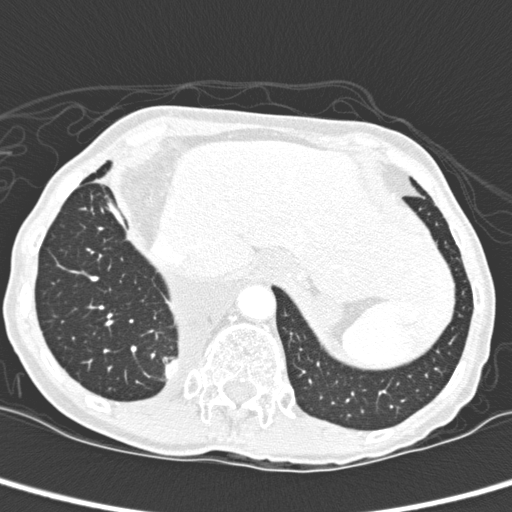
Axial slice 42 of 280 of a chest CT (slice 1 is the lowest), reconstructed with the D kernel at 120 kVp; 1.00 mm slice thickness and 289 mm image width.
Pulmonary nodule, outlined by two of the four readers. Box on this slice left=164, top=359, right=178, bottom=380, the union of the readers' outlines on this slice; longest diameter on this slice 12.4–12.9 mm across the two outlines. The readers' ratings, as ranges where they differ, for the whole nodule: texture 5/5 (solid) from both readers; margin 4/5, both readers agreeing; sphericity 3/5 (ovoid) from both readers; calcification absent from both readers; internal structure soft tissue, both readers agreeing; subtlety 5/5 from both readers; malignancy likelihood rated between 2 and 3 out of 5 by the two readers. Scale key (1–5): texture non-solid→solid, margin indistinct→circumscribed, sphericity linear→round, subtlety extremely subtle→obvious, malignancy likelihood highly unlikely→highly suspicious of cancer. Box edges are in pixels from the top-left corner of the image.